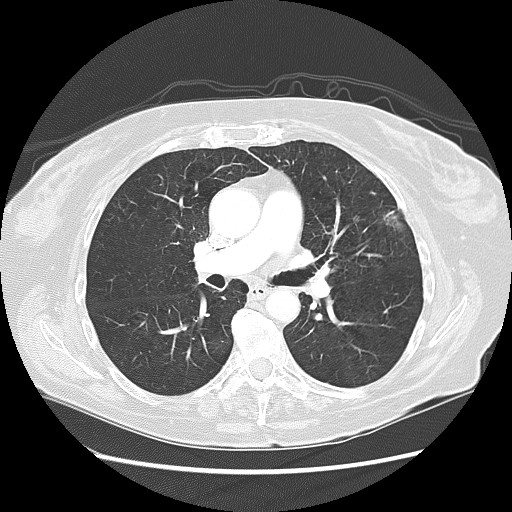
Axial slice 66 of 125 of a chest CT (slice 1 is the lowest), reconstructed with the LUNG kernel at 120 kVp; 2.50 mm slice thickness and 360 mm image width.
Pulmonary nodule outlined by all four readers, three of them on this slice; box left=382, top=209, right=405, bottom=231 (the union of the readers' outlines on this slice); longest diameter on this slice 12.3–19.3 mm across the three outlines. The readers' ratings, as ranges where they differ, for the whole nodule: texture from 3/5 (part-solid) to 5/5 (solid) across the four readers; margin from 1/5 (indistinct) to 3/5 across the four readers; sphericity from 2/5 to 4/5 across the four readers; calcification absent, all four readers agreeing; internal structure soft tissue, all four readers agreeing; subtlety 5/5, all four readers agreeing; malignancy likelihood rated between 3 and 5 out of 5 by the four readers. Scale key (1–5): texture non-solid→solid, margin indistinct→circumscribed, sphericity linear→round, subtlety extremely subtle→obvious, malignancy likelihood highly unlikely→highly suspicious of cancer. Box edges are in pixels from the top-left corner of the image.